Chest CT, axial plane, 130 kVp, kernel B31s. Slice 71/121 from the bottom of the scan; thickness 3.00 mm; image width 392 mm.
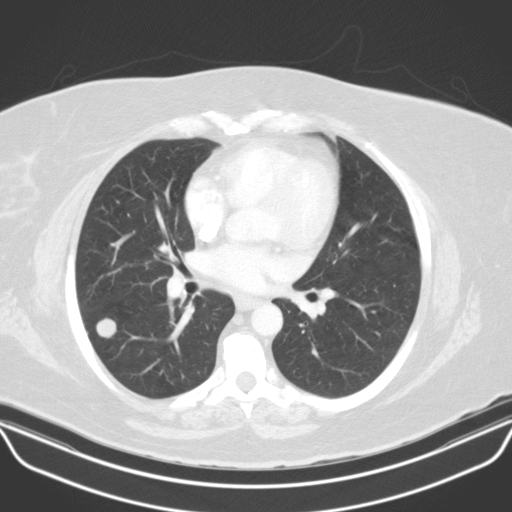
Pulmonary nodule, outlined by all four readers. Box on this slice left=95, top=317, right=118, bottom=339, the union of the readers' outlines on this slice; median longest diameter on this slice 17.1 mm (readers' outlines 16.4–18.2 mm). Median ratings and the readers' spread, for the whole nodule: texture 5/5 (solid), all four readers agreeing; margin 5/5 (circumscribed) at the median of four readers, spread 4/5 to 5/5 (circumscribed); sphericity 5/5 (round) from all four readers; calcification absent, all four readers agreeing; internal structure soft tissue, all four readers agreeing; subtlety 5/5, all four readers agreeing; median malignancy likelihood 3.5/5 (readers ranged 3–4). Scale key (1–5): texture non-solid→solid, margin indistinct→circumscribed, sphericity linear→round, subtlety extremely subtle→obvious, malignancy likelihood highly unlikely→highly suspicious of cancer. Box edges are in pixels from the top-left corner of the image.